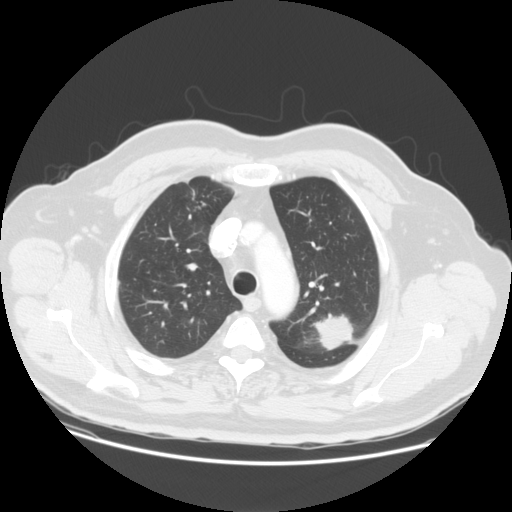
One axial slice (118 of 149, counting up from the lowest) of a chest CT acquired at 120 kVp with the STANDARD kernel; the image is 400 mm wide and the slice is 2.50 mm thick.
Pulmonary nodule outlined by three of the four readers; box left=313, top=314, right=353, bottom=350 (the union of the readers' outlines on this slice); longest diameter on this slice 31.1–31.9 mm across the three outlines. The readers' ratings, as ranges where they differ, for the whole nodule: texture 5/5 (solid) from all three readers; margin from 4/5 to 5/5 (circumscribed) across the three readers; sphericity from 4/5 to 5/5 (round) across the three readers; calcification absent, all three readers agreeing; internal structure soft tissue from all three readers; subtlety 5/5 from all three readers; malignancy likelihood from 4/5 to 5/5 across the three readers. Scale key (1–5): texture non-solid→solid, margin indistinct→circumscribed, sphericity linear→round, subtlety extremely subtle→obvious, malignancy likelihood highly unlikely→highly suspicious of cancer. Box edges are in pixels from the top-left corner of the image.